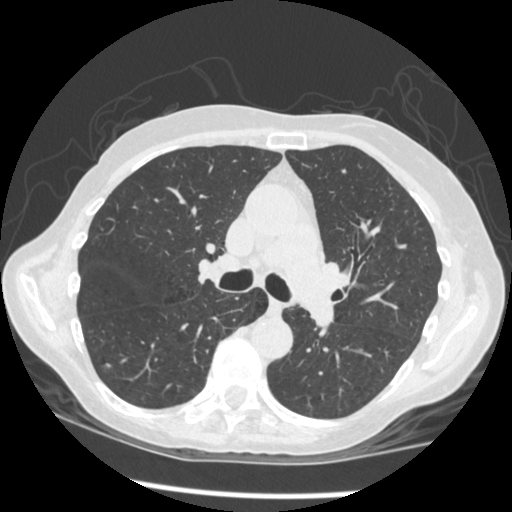
Axial chest CT slice 278 of 461 (counted from the lowest slice); 1.25 mm thick, image width 330 mm. Pulmonary nodule at left=104, top=362, right=112, bottom=371 (box = the union of the readers' outlines on this slice), outlined by three of the four readers; the three outlines give a longest diameter on this slice between 3.8 and 5.8 mm. Ratings across the readers, for the whole nodule: texture from 4/5 to 5/5 (solid) across the three readers; margin from 3/5 to 5/5 (circumscribed) across the three readers; sphericity from 4/5 to 5/5 (round) across the three readers; calcification absent, all three readers agreeing; internal structure soft tissue, all three readers agreeing; subtlety 2–4/5 (the readers disagree); malignancy likelihood from 2/5 to 4/5 across the three readers. Scale key (1–5): texture non-solid→solid, margin indistinct→circumscribed, sphericity linear→round, subtlety extremely subtle→obvious, malignancy likelihood highly unlikely→highly suspicious of cancer. Box edges are in pixels from the top-left corner of the image.
Acquired at 120 kVp and reconstructed with the STANDARD kernel.